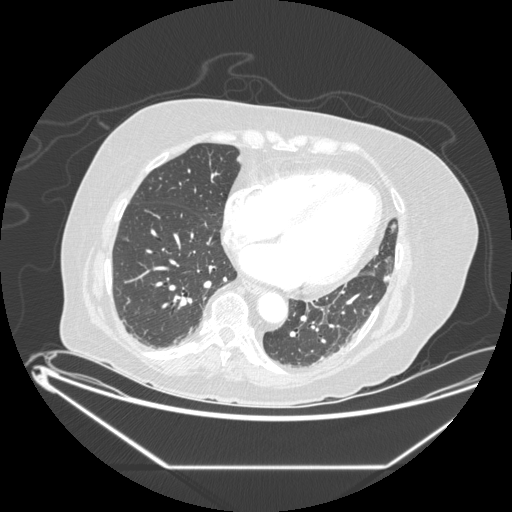
Axial chest CT slice 62 of 197 (counted from the lowest slice); tube voltage 120 kVp, convolution kernel STANDARD; slices 1.25 mm thick, image width 440 mm.
Pulmonary nodule at left=388, top=222, right=396, bottom=233 (box = the union of the readers' outlines on this slice), outlined by three of the four readers, two of them on this slice; the two outlines give a longest diameter on this slice between 6.2 and 9.8 mm. Ratings across the readers, for the whole nodule: texture 5/5 (solid) from all three readers; margin from 4/5 to 5/5 (circumscribed) across the three readers; sphericity from 4/5 to 5/5 (round) across the three readers; calcification absent from all three readers; internal structure soft tissue from all three readers; subtlety from 3/5 to 4/5 across the three readers; malignancy likelihood rated between 2 and 3 out of 5 by the three readers. Scale key (1–5): texture non-solid→solid, margin indistinct→circumscribed, sphericity linear→round, subtlety extremely subtle→obvious, malignancy likelihood highly unlikely→highly suspicious of cancer. Box edges are in pixels from the top-left corner of the image.